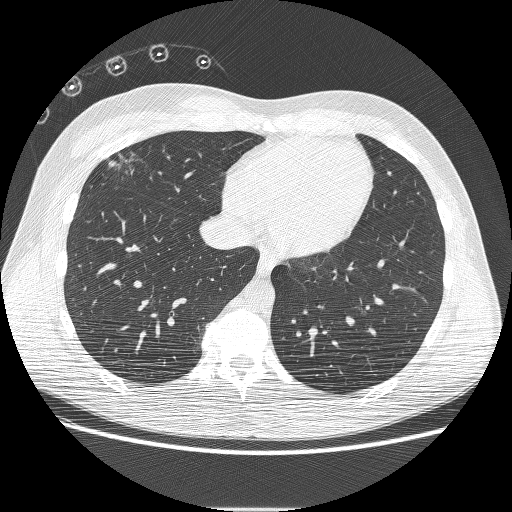
This is axial slice 70 of 230 (slice 1 is the lowest) of a chest CT; the image is 375 mm wide and the slice is 1.25 mm thick. Pulmonary nodule outlined by all four readers; box left=107, top=153, right=124, bottom=168 (the union of the readers' outlines on this slice); longest diameter on this slice 4.3–14.0 mm across the four outlines. Ratings across the readers, for the whole nodule: texture 5/5 (solid), all four readers agreeing; margin from 3/5 to 5/5 (circumscribed) across the four readers; sphericity from 3/5 (ovoid) to 4/5 across the four readers; calcification absent from all four readers; internal structure soft tissue from all four readers; subtlety 5/5, all four readers agreeing; malignancy likelihood from 4/5 to 5/5 across the four readers. Scale key (1–5): texture non-solid→solid, margin indistinct→circumscribed, sphericity linear→round, subtlety extremely subtle→obvious, malignancy likelihood highly unlikely→highly suspicious of cancer. Box edges are in pixels from the top-left corner of the image.
Scan settings: 120 kVp, BONE reconstruction kernel.